One axial slice (37 of 144, counting up from the lowest) of a chest CT acquired at 120 kVp with the STANDARD kernel; the image is 320 mm wide and the slice is 2.50 mm thick.
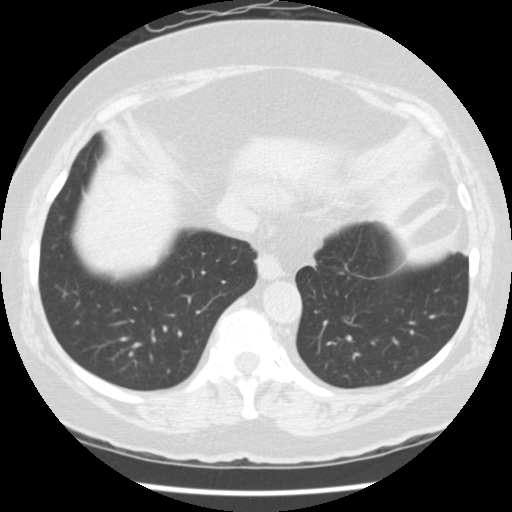
Pulmonary nodule outlined by all four readers, three of them on this slice; box left=146, top=257, right=157, bottom=267 (the union of the readers' outlines on this slice); median longest diameter on this slice 7.5 mm (readers' outlines 7.1–8.5 mm). Ratings, median across the readers with their spread, for the whole nodule: texture 5/5 (solid) from all four readers; median margin 4/5 (readers ranged 3/5 to 5/5 (circumscribed)); median sphericity 4/5 (readers ranged 3/5 (ovoid) to 5/5 (round)); calcification absent, all four readers agreeing; internal structure soft tissue, all four readers agreeing; subtlety 3.5/5 at the median of four readers, spread 3–5; malignancy likelihood 3/5 at the median of four readers, spread 3–4. Scale key (1–5): texture non-solid→solid, margin indistinct→circumscribed, sphericity linear→round, subtlety extremely subtle→obvious, malignancy likelihood highly unlikely→highly suspicious of cancer. Box edges are in pixels from the top-left corner of the image.